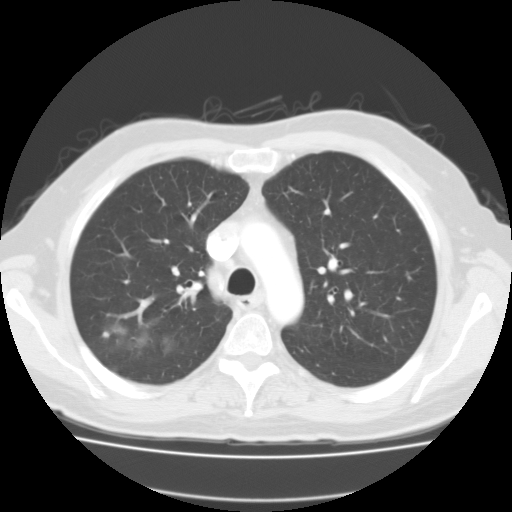
Slice 92/127 of a chest CT, counting up from the lowest; image width 384 mm, slice thickness 3.00 mm. Pulmonary nodule at left=103, top=332, right=110, bottom=338 (box = the union of the readers' outlines on this slice), outlined by two of the four readers; longest diameter on this slice 5.6 mm on average over the two outlines (4.4–6.9 mm). Ratings, by the readers' most common answer with dissent counted, for the whole nodule: texture split among the readers: 2/5 (one), 5/5 (solid) (one); margin split among the readers: 2/5 (one), 3/5 (one); sphericity split among the readers: 3/5 (ovoid) (one), 4/5 (one); calcification absent from both readers; internal structure soft tissue, both readers agreeing; subtlety split among the readers: 2/5 (one), 4/5 (one); malignancy likelihood 3/5, both readers agreeing. Scale key (1–5): texture non-solid→solid, margin indistinct→circumscribed, sphericity linear→round, subtlety extremely subtle→obvious, malignancy likelihood highly unlikely→highly suspicious of cancer. Box edges are in pixels from the top-left corner of the image.
Scan settings: 135 kVp, FC01 reconstruction kernel.